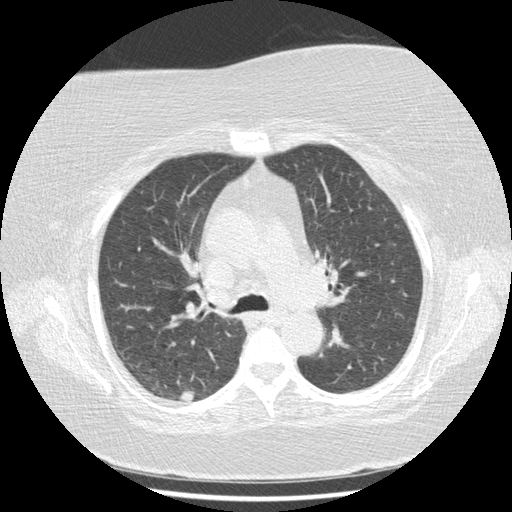
Slice 289/417 of a chest CT, counting up from the lowest; image width 360 mm, slice thickness 1.25 mm. Pulmonary nodule at left=179, top=390, right=196, bottom=403 (box = the union of the readers' outlines on this slice), outlined by all four readers; median longest diameter on this slice 10.5 mm (readers' outlines 8.8–12.9 mm). Ratings, median across the readers with their spread, for the whole nodule: texture 5/5 (solid), all four readers agreeing; margin 5/5 (circumscribed) at the median of four readers, spread 4/5 to 5/5 (circumscribed); median sphericity 4.5/5 (readers ranged 3/5 (ovoid) to 5/5 (round)); calcification absent, all four readers agreeing; internal structure soft tissue, all four readers agreeing; subtlety 4.5/5 at the median of four readers, spread 3–5; median malignancy likelihood 3.5/5 (readers ranged 2–4). Scale key (1–5): texture non-solid→solid, margin indistinct→circumscribed, sphericity linear→round, subtlety extremely subtle→obvious, malignancy likelihood highly unlikely→highly suspicious of cancer. Box edges are in pixels from the top-left corner of the image.
Tube voltage 120 kVp; convolution kernel STANDARD.